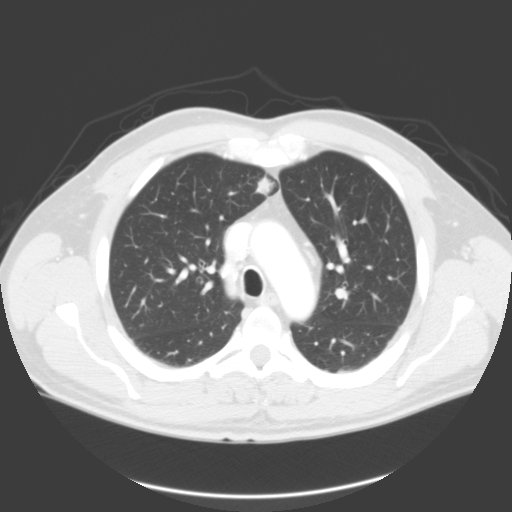
One axial slice (62 of 95, counting up from the lowest) of a chest CT acquired at 120 kVp with the B kernel; the image is 384 mm wide and the slice is 3.00 mm thick.
Pulmonary nodule at left=254, top=176, right=275, bottom=196 (box = the union of the readers' outlines on this slice), outlined by all four readers; longest diameter on this slice 14.1–17.5 mm across the four outlines. Ratings across the readers, for the whole nodule: texture from 3/5 (part-solid) to 5/5 (solid) across the four readers; margin from 2/5 to 4/5 across the four readers; sphericity from 3/5 (ovoid) to 4/5 across the four readers; calcification absent from all four readers; internal structure soft tissue, all four readers agreeing; subtlety from 4/5 to 5/5 across the four readers; malignancy likelihood from 3/5 to 5/5 across the four readers. Scale key (1–5): texture non-solid→solid, margin indistinct→circumscribed, sphericity linear→round, subtlety extremely subtle→obvious, malignancy likelihood highly unlikely→highly suspicious of cancer. Box edges are in pixels from the top-left corner of the image.